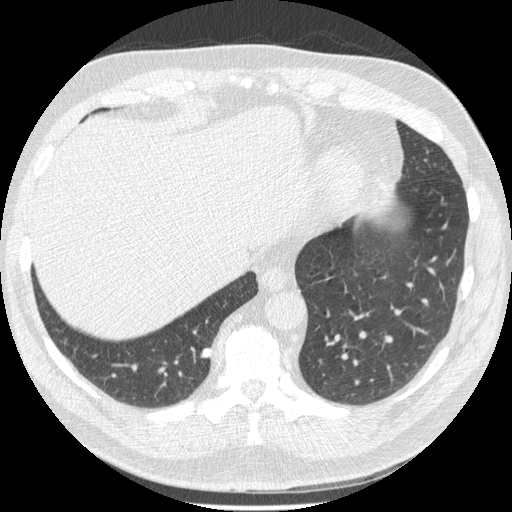
Axial chest CT slice 162 of 557 (counted from the lowest slice); tube voltage 120 kVp, convolution kernel STANDARD; slices 1.25 mm thick, image width 360 mm.
Pulmonary nodule outlined by all four readers; box left=200, top=348, right=211, bottom=358 (the union of the readers' outlines on this slice); longest diameter on this slice 7.8 mm on average over the four outlines (7.0–9.5 mm). Ratings, by the readers' most common answer with dissent counted, for the whole nodule: texture 5/5 (solid) from all four readers; margin 5/5 (circumscribed) by three of four readers; the rest gave 2/5 (one); sphericity split among the readers: 4/5 (two), 5/5 (round) (two); calcification solid calcification by two of four readers, absent (one), central calcification (one); internal structure soft tissue from all four readers; subtlety 5/5 by two of four readers; the rest gave 3/5 (one), 4/5 (one); most readers (three of four) put malignancy likelihood at 1/5, others 4/5 (one). Scale key (1–5): texture non-solid→solid, margin indistinct→circumscribed, sphericity linear→round, subtlety extremely subtle→obvious, malignancy likelihood highly unlikely→highly suspicious of cancer. Box edges are in pixels from the top-left corner of the image.